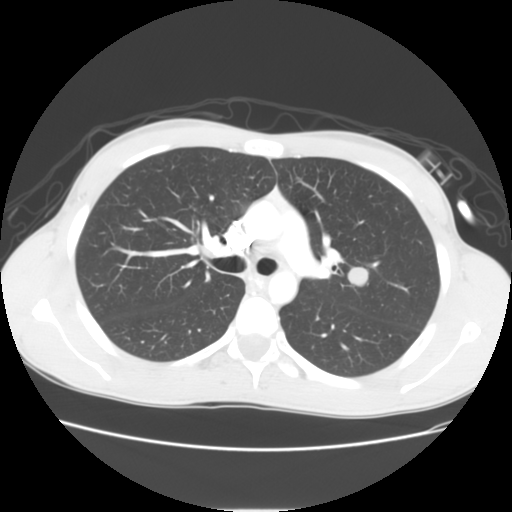
Axial slice 74 of 114 of a chest CT (slice 1 is the lowest), reconstructed with the STANDARD kernel at 120 kVp; 2.50 mm slice thickness and 340 mm image width.
Pulmonary nodule outlined by all four readers; box left=346, top=267, right=369, bottom=289 (the union of the readers' outlines on this slice); median longest diameter on this slice 14.8 mm (readers' outlines 13.2–17.0 mm). Median ratings and the readers' spread, for the whole nodule: median texture 5/5 (solid) (readers ranged 4/5 to 5/5 (solid)); margin 4.5/5 at the median of four readers, spread 4/5 to 5/5 (circumscribed); sphericity 4/5 at the median of four readers, spread 3/5 (ovoid) to 5/5 (round); calcification absent, all four readers agreeing; internal structure soft tissue from all four readers; median subtlety 5/5 (readers ranged 3–5); malignancy likelihood 3.5/5 at the median of four readers, spread 2–5. Scale key (1–5): texture non-solid→solid, margin indistinct→circumscribed, sphericity linear→round, subtlety extremely subtle→obvious, malignancy likelihood highly unlikely→highly suspicious of cancer. Box edges are in pixels from the top-left corner of the image.